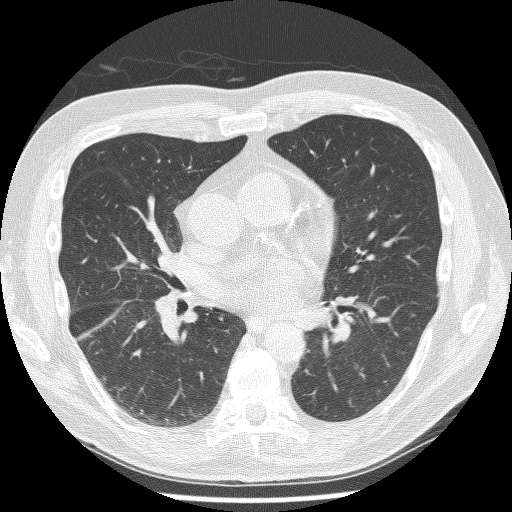
Slice 127/244 of a chest CT, counting up from the lowest; image width 345 mm, slice thickness 1.25 mm. Pulmonary nodule outlined by all four readers, three of them on this slice; box left=102, top=376, right=106, bottom=383 (the union of the readers' outlines on this slice); longest diameter on this slice 3.6 mm on average over the three outlines (1.5–4.9 mm). The readers' prevailing ratings and who disagreed, for the whole nodule: texture 5/5 (solid) by three of four readers; the rest gave 4/5 (one); margin 5/5 (circumscribed) by two of four readers; the rest gave 2/5 (one), 4/5 (one); sphericity 4/5 by two of four readers; the rest gave 3/5 (ovoid) (one), 5/5 (round) (one); calcification absent, all four readers agreeing; internal structure soft tissue from all four readers; subtlety split among the readers: 3/5 (two), 4/5 (two); malignancy likelihood 2/5 by two of four readers; the rest gave 3/5 (one), 4/5 (one). Scale key (1–5): texture non-solid→solid, margin indistinct→circumscribed, sphericity linear→round, subtlety extremely subtle→obvious, malignancy likelihood highly unlikely→highly suspicious of cancer. Box edges are in pixels from the top-left corner of the image.
Acquired at 120 kVp and reconstructed with the BONE kernel.